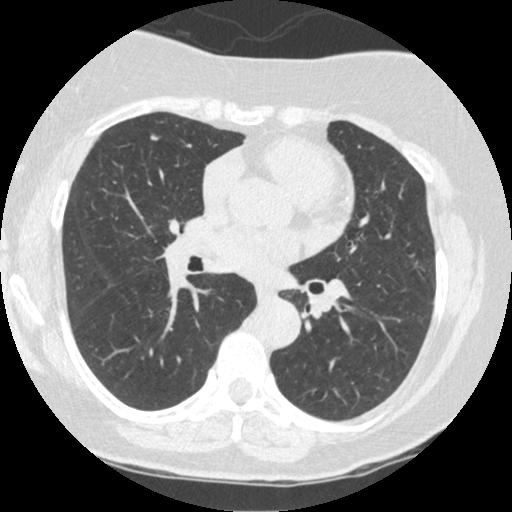
Chest CT, axial plane, 120 kVp, kernel STANDARD. Slice 243/463 from the bottom of the scan; thickness 1.25 mm; image width 300 mm.
Pulmonary nodule, outlined by two of the four readers. Box on this slice left=149, top=134, right=159, bottom=141, the union of the readers' outlines on this slice; median longest diameter on this slice 5.7 mm (readers' outlines 5.4–6.0 mm). Median ratings and the readers' spread, for the whole nodule: texture 5/5 (solid) from both readers; margin 4/5 from both readers; sphericity 2.5/5 at the median of two readers, spread 2/5 to 3/5 (ovoid); calcification absent, both readers agreeing; internal structure soft tissue, both readers agreeing; subtlety 3/5 at the median of two readers, spread 2–4; median malignancy likelihood 2.5/5 (readers ranged 2–3). Scale key (1–5): texture non-solid→solid, margin indistinct→circumscribed, sphericity linear→round, subtlety extremely subtle→obvious, malignancy likelihood highly unlikely→highly suspicious of cancer. Box edges are in pixels from the top-left corner of the image.